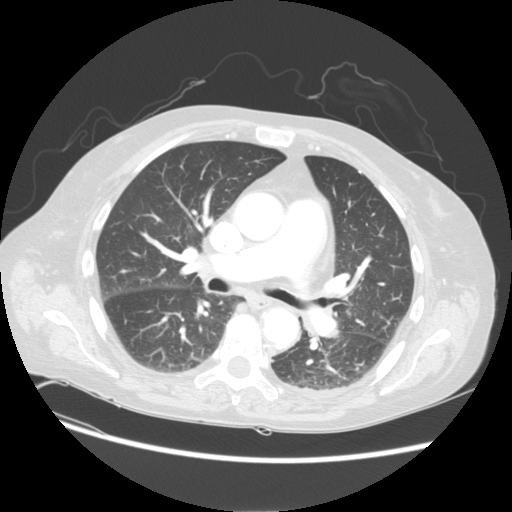
Axial chest CT slice 73 of 113 (counted from the lowest slice); tube voltage 120 kVp, convolution kernel STANDARD; slices 2.50 mm thick, image width 380 mm.
The readers outlined no nodule of 3 mm or more on this slice.